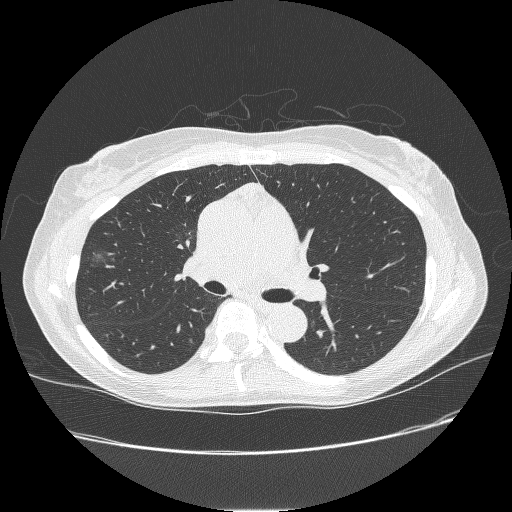
Axial chest CT slice 155 of 238 (counted from the lowest slice); 1.25 mm thick, image width 360 mm. Two pulmonary nodules are outlined on this slice; from the image's left to its right: (1) Pulmonary nodule at left=91, top=251, right=106, bottom=264 (box = the union of the readers' outlines on this slice), outlined by two of the four readers; median longest diameter on this slice 10.6 mm (readers' outlines 10.5–10.7 mm). Ratings, median across the readers with their spread, for the whole nodule: texture 1/5 (non-solid) from both readers; margin 1/5 (indistinct), both readers agreeing; median sphericity 3.5/5 (readers ranged 3/5 (ovoid) to 4/5); calcification absent, both readers agreeing; internal structure soft tissue from both readers; subtlety 4/5, both readers agreeing; malignancy likelihood 3.5/5 at the median of two readers, spread 3–4. (2) Pulmonary nodule outlined by one of the four readers; box left=188, top=338, right=193, bottom=343 (that reader's outline on this slice); longest diameter on this slice 5.0 mm. That reader's ratings, for the whole nodule: texture 2/5; margin 1/5 (indistinct); sphericity 4/5; calcification absent; internal structure soft tissue; subtlety 1/5; malignancy likelihood 4/5. Scale key (1–5): texture non-solid→solid, margin indistinct→circumscribed, sphericity linear→round, subtlety extremely subtle→obvious, malignancy likelihood highly unlikely→highly suspicious of cancer. Box edges are in pixels from the top-left corner of the image.
Acquired at 120 kVp and reconstructed with the BONE kernel.